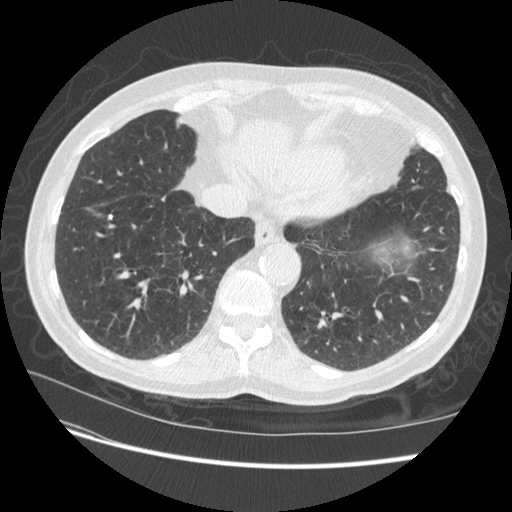
Axial chest CT slice 128 of 509 (counted from the lowest slice); tube voltage 120 kVp, convolution kernel STANDARD; slices 1.25 mm thick, image width 360 mm.
Pulmonary nodule outlined by three of the four readers; box left=108, top=214, right=113, bottom=220 (the union of the readers' outlines on this slice); longest diameter on this slice 3.8 mm on average over the three outlines (2.5–5.1 mm). Ratings, by the readers' most common answer with dissent counted, for the whole nodule: texture 5/5 (solid), all three readers agreeing; margin 5/5 (circumscribed) by two of three readers; the rest gave 4/5 (one); most readers (two of three) put sphericity at 3/5 (ovoid), others 4/5 (one); calcification solid calcification, all three readers agreeing; internal structure soft tissue from all three readers; subtlety 5/5 by two of three readers; the rest gave 4/5 (one); malignancy likelihood 1/5 from all three readers. Scale key (1–5): texture non-solid→solid, margin indistinct→circumscribed, sphericity linear→round, subtlety extremely subtle→obvious, malignancy likelihood highly unlikely→highly suspicious of cancer. Box edges are in pixels from the top-left corner of the image.